Axial slice 115 of 137 of a chest CT (slice 1 is the lowest), reconstructed with the STANDARD kernel at 120 kVp; 2.50 mm slice thickness and 380 mm image width.
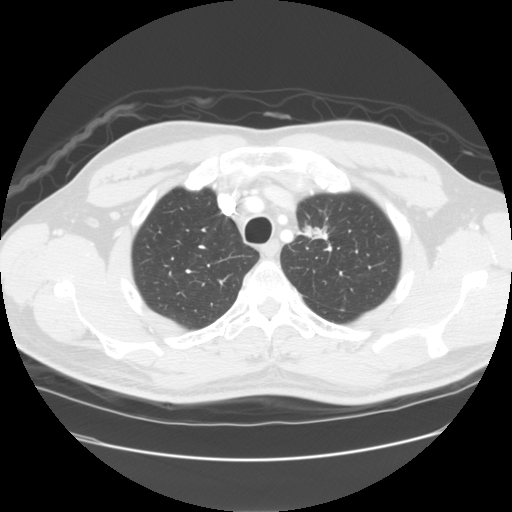
Pulmonary nodule, outlined by all four readers. Box on this slice left=296, top=221, right=336, bottom=241, the union of the readers' outlines on this slice; longest diameter on this slice 24.8 mm on average over the four outlines (21.8–30.3 mm). The readers' prevailing ratings and who disagreed, for the whole nodule: most readers (three of four) put texture at 5/5 (solid), others 4/5 (one); margin 4/5 by two of four readers; the rest gave 2/5 (one), 3/5 (one); sphericity 3/5 (ovoid) by two of four readers; the rest gave 4/5 (one), 5/5 (round) (one); calcification absent from all four readers; internal structure soft tissue from all four readers; subtlety 5/5, all four readers agreeing; most readers (three of four) put malignancy likelihood at 5/5, others 4/5 (one). Scale key (1–5): texture non-solid→solid, margin indistinct→circumscribed, sphericity linear→round, subtlety extremely subtle→obvious, malignancy likelihood highly unlikely→highly suspicious of cancer. Box edges are in pixels from the top-left corner of the image.